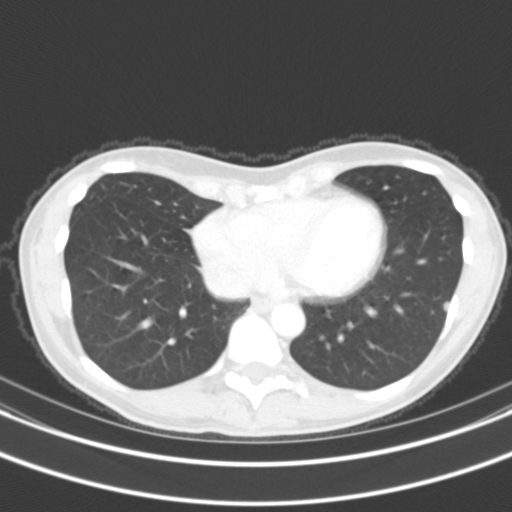
Axial slice 43 of 116 of a chest CT (slice 1 is the lowest), reconstructed with the B31s kernel at 130 kVp; 3.00 mm slice thickness and 301 mm image width.
Pulmonary nodule outlined by three of the four readers; box left=442, top=300, right=450, bottom=312 (the union of the readers' outlines on this slice); median longest diameter on this slice 6.9 mm (readers' outlines 6.7–7.2 mm). Median ratings and the readers' spread, for the whole nodule: texture 5/5 (solid) from all three readers; margin 5/5 (circumscribed) at the median of three readers, spread 4/5 to 5/5 (circumscribed); sphericity 3/5 (ovoid) at the median of three readers, spread 2/5 to 4/5; calcification absent from all three readers; internal structure soft tissue, all three readers agreeing; median subtlety 3/5 (readers ranged 3–5); malignancy likelihood 3/5 at the median of three readers, spread 1–3. Scale key (1–5): texture non-solid→solid, margin indistinct→circumscribed, sphericity linear→round, subtlety extremely subtle→obvious, malignancy likelihood highly unlikely→highly suspicious of cancer. Box edges are in pixels from the top-left corner of the image.